One axial slice (76 of 111, counting up from the lowest) of a chest CT acquired at 130 kVp with the B31s kernel; the image is 294 mm wide and the slice is 3.00 mm thick.
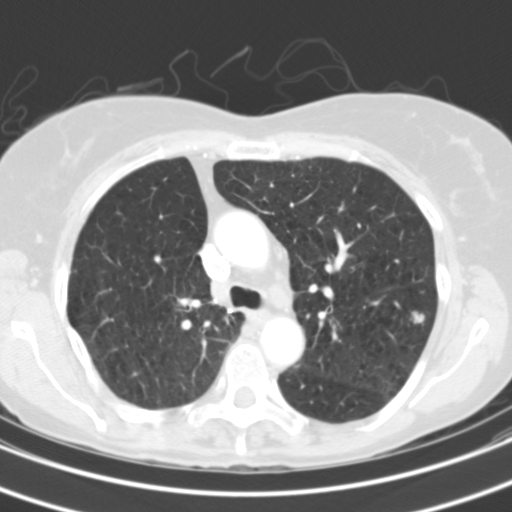
Pulmonary nodule, outlined by three of the four readers. Box on this slice left=411, top=311, right=426, bottom=324, the union of the readers' outlines on this slice; median longest diameter on this slice 8.6 mm (readers' outlines 8.3–9.4 mm). Ratings, median across the readers with their spread, for the whole nodule: texture 5/5 (solid), all three readers agreeing; median margin 4/5 (readers ranged 3/5 to 5/5 (circumscribed)); sphericity 4/5 from all three readers; calcification absent, all three readers agreeing; internal structure soft tissue, all three readers agreeing; subtlety 5/5 at the median of three readers, spread 4–5; median malignancy likelihood 4/5 (readers ranged 2–5). Scale key (1–5): texture non-solid→solid, margin indistinct→circumscribed, sphericity linear→round, subtlety extremely subtle→obvious, malignancy likelihood highly unlikely→highly suspicious of cancer. Box edges are in pixels from the top-left corner of the image.